Chest CT, axial plane, 120 kVp, kernel BONE. Slice 167/298 from the bottom of the scan; thickness 1.25 mm; image width 368 mm.
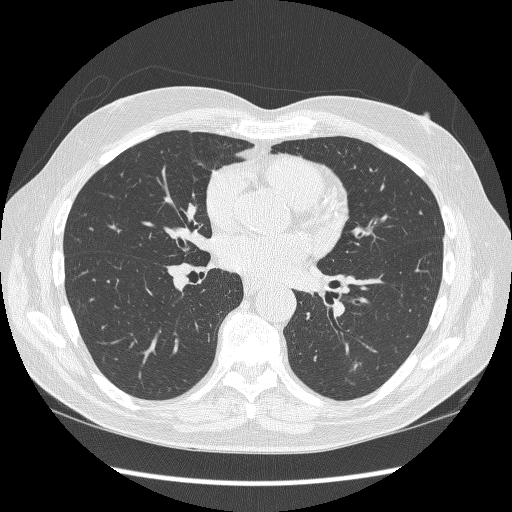
Pulmonary nodule at left=352, top=362, right=360, bottom=370 (box = the union of the readers' outlines on this slice), outlined by three of the four readers, two of them on this slice; the two outlines give a longest diameter on this slice between 5.6 and 7.6 mm. Ratings across the readers, for the whole nodule: texture from 3/5 (part-solid) to 5/5 (solid) across the three readers; margin from 2/5 to 4/5 across the three readers; sphericity from 2/5 to 3/5 (ovoid) across the three readers; calcification absent, all three readers agreeing; internal structure soft tissue, all three readers agreeing; subtlety from 3/5 to 4/5 across the three readers; malignancy likelihood 2–4/5 (the readers disagree). Scale key (1–5): texture non-solid→solid, margin indistinct→circumscribed, sphericity linear→round, subtlety extremely subtle→obvious, malignancy likelihood highly unlikely→highly suspicious of cancer. Box edges are in pixels from the top-left corner of the image.